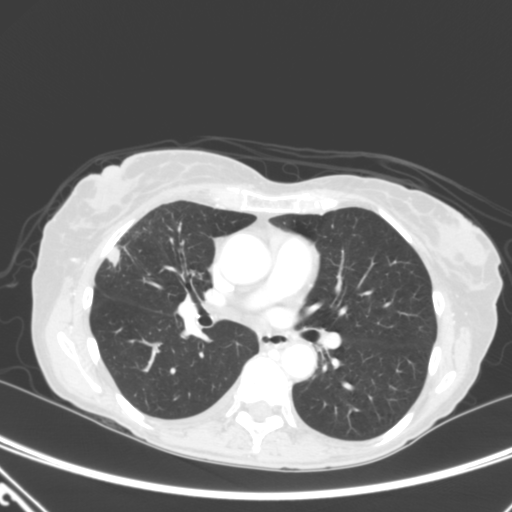
Chest CT, axial plane, 120 kVp, kernel B. Slice 182/320 from the bottom of the scan; thickness 2.00 mm; image width 339 mm.
Pulmonary nodule outlined by all four readers; box left=106, top=246, right=120, bottom=271 (the union of the readers' outlines on this slice); median longest diameter on this slice 12.9 mm (readers' outlines 9.8–15.9 mm). Ratings, median across the readers with their spread, for the whole nodule: texture 5/5 (solid), all four readers agreeing; median margin 4/5 (readers ranged 3/5 to 5/5 (circumscribed)); sphericity 3.5/5 at the median of four readers, spread 3/5 (ovoid) to 5/5 (round); calcification absent from all four readers; internal structure soft tissue, all four readers agreeing; subtlety 5/5 from all four readers; malignancy likelihood 4.5/5 at the median of four readers, spread 2–5. Scale key (1–5): texture non-solid→solid, margin indistinct→circumscribed, sphericity linear→round, subtlety extremely subtle→obvious, malignancy likelihood highly unlikely→highly suspicious of cancer. Box edges are in pixels from the top-left corner of the image.